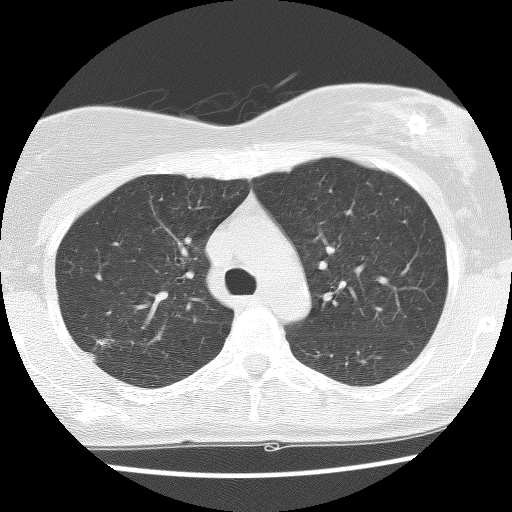
One axial slice (91 of 127, counting up from the lowest) of a chest CT acquired at 140 kVp with the BONE kernel; the image is 300 mm wide and the slice is 2.50 mm thick.
Pulmonary nodule, outlined by two of the four readers. Box on this slice left=94, top=337, right=116, bottom=350, the union of the readers' outlines on this slice; longest diameter on this slice 9.2 mm on average over the two outlines (5.0–13.4 mm). The readers' prevailing ratings and who disagreed, for the whole nodule: texture 3/5 (part-solid), both readers agreeing; margin 1/5 (indistinct) from both readers; sphericity 2/5 from both readers; calcification absent, both readers agreeing; internal structure soft tissue, both readers agreeing; subtlety 4/5, both readers agreeing; malignancy likelihood 3/5, both readers agreeing. Scale key (1–5): texture non-solid→solid, margin indistinct→circumscribed, sphericity linear→round, subtlety extremely subtle→obvious, malignancy likelihood highly unlikely→highly suspicious of cancer. Box edges are in pixels from the top-left corner of the image.